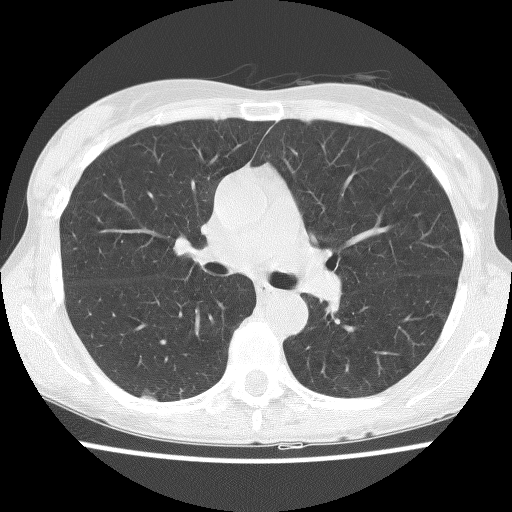
Chest CT, axial plane, 140 kVp, kernel BONE. Slice 77/123 from the bottom of the scan; thickness 2.50 mm; image width 300 mm.
Pulmonary nodule at left=141, top=396, right=157, bottom=401 (box = that reader's outline on this slice), outlined by one of the four readers; longest diameter on this slice 9.8 mm. Ratings by that reader, for the whole nodule: texture 5/5 (solid); margin 5/5 (circumscribed); sphericity 5/5 (round); calcification absent; internal structure soft tissue; subtlety 5/5; malignancy likelihood 2/5. Scale key (1–5): texture non-solid→solid, margin indistinct→circumscribed, sphericity linear→round, subtlety extremely subtle→obvious, malignancy likelihood highly unlikely→highly suspicious of cancer. Box edges are in pixels from the top-left corner of the image.